One axial slice (129 of 240, counting up from the lowest) of a chest CT acquired at 120 kVp with the BONE kernel; the image is 360 mm wide and the slice is 1.25 mm thick.
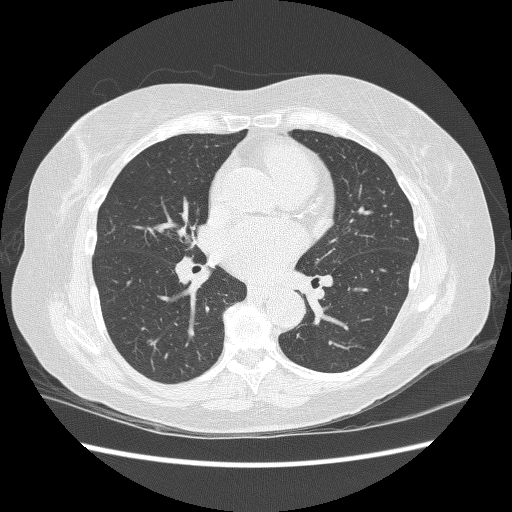
No nodule of 3 mm or larger was outlined by any of the four readers on this slice.